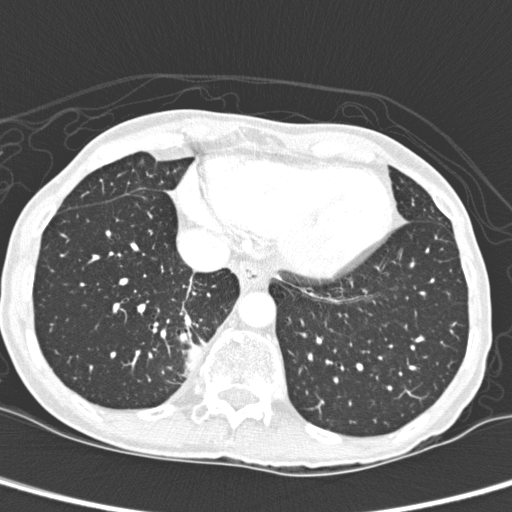
Chest CT, axial plane, 120 kVp, kernel D. Slice 66/280 from the bottom of the scan; thickness 1.00 mm; image width 289 mm.
Pulmonary nodule at left=182, top=339, right=206, bottom=376 (box = the union of the readers' outlines on this slice), outlined by two of the four readers; median longest diameter on this slice 20.0 mm (readers' outlines 19.7–20.2 mm). Ratings, median across the readers with their spread, for the whole nodule: texture 5/5 (solid) from both readers; margin 4/5, both readers agreeing; sphericity 3/5 (ovoid), both readers agreeing; calcification absent, both readers agreeing; internal structure soft tissue, both readers agreeing; subtlety 5/5, both readers agreeing; median malignancy likelihood 2.5/5 (readers ranged 2–3). Scale key (1–5): texture non-solid→solid, margin indistinct→circumscribed, sphericity linear→round, subtlety extremely subtle→obvious, malignancy likelihood highly unlikely→highly suspicious of cancer. Box edges are in pixels from the top-left corner of the image.